Chest CT, axial plane, 120 kVp, kernel B30f. Slice 534/636 from the bottom of the scan; thickness 0.60 mm; image width 353 mm.
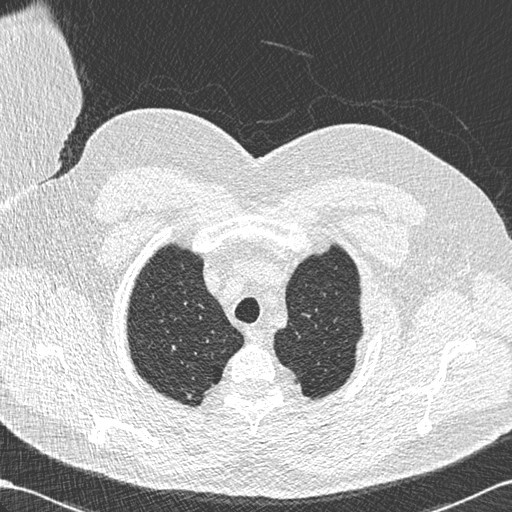
Pulmonary nodule, outlined by one of the four readers. Box on this slice left=186, top=394, right=192, bottom=400, that reader's outline on this slice; longest diameter on this slice 5.4 mm. Ratings by that reader, for the whole nodule: texture 4/5; margin 5/5 (circumscribed); sphericity 3/5 (ovoid); calcification absent; internal structure soft tissue; subtlety 5/5; malignancy likelihood 3/5. Scale key (1–5): texture non-solid→solid, margin indistinct→circumscribed, sphericity linear→round, subtlety extremely subtle→obvious, malignancy likelihood highly unlikely→highly suspicious of cancer. Box edges are in pixels from the top-left corner of the image.